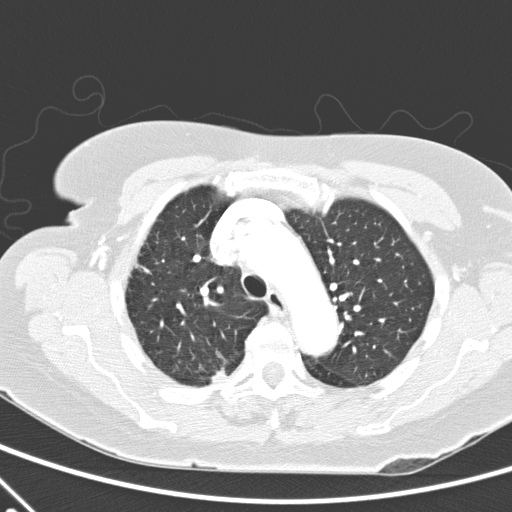
One axial slice (170 of 248, counting up from the lowest) of a chest CT acquired at 120 kVp with the D kernel; the image is 324 mm wide and the slice is 2.00 mm thick.
Pulmonary nodule at left=211, top=368, right=227, bottom=382 (box = that reader's outline on this slice), outlined by one of the four readers; longest diameter on this slice 11.7 mm. Ratings by that reader, for the whole nodule: texture 5/5 (solid); margin 1/5 (indistinct); sphericity 2/5; calcification absent; internal structure soft tissue; subtlety 4/5; malignancy likelihood 2/5. Scale key (1–5): texture non-solid→solid, margin indistinct→circumscribed, sphericity linear→round, subtlety extremely subtle→obvious, malignancy likelihood highly unlikely→highly suspicious of cancer. Box edges are in pixels from the top-left corner of the image.